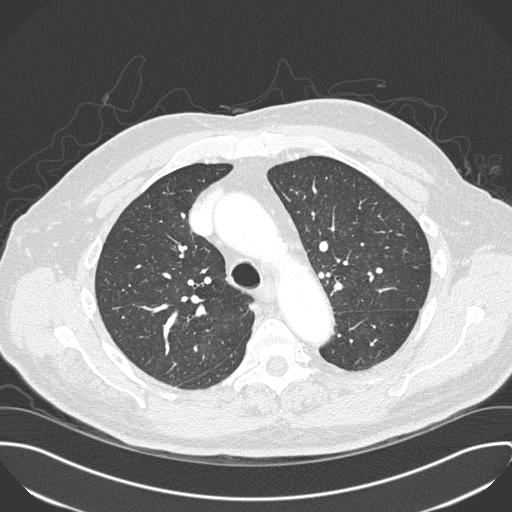
Axial slice 230 of 330 of a chest CT (slice 1 is the lowest), reconstructed with the B45f kernel at 120 kVp; 1.00 mm slice thickness and 390 mm image width.
This slice carries no reader outline of a nodule 3 mm or larger.